Axial chest CT slice 128 of 291 (counted from the lowest slice); tube voltage 120 kVp, convolution kernel BONE; slices 1.25 mm thick, image width 420 mm.
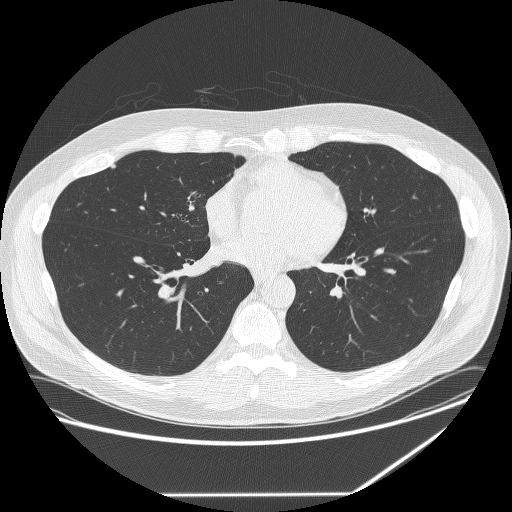
Pulmonary nodule at left=110, top=164, right=116, bottom=169 (box = the union of the readers' outlines on this slice), outlined by all four readers; longest diameter on this slice 4.8 mm on average over the four outlines (4.2–5.9 mm). Ratings, by the readers' most common answer with dissent counted, for the whole nodule: texture 5/5 (solid), all four readers agreeing; most readers (three of four) put margin at 5/5 (circumscribed), others 4/5 (one); sphericity 4/5 by two of four readers; the rest gave 3/5 (ovoid) (one), 5/5 (round) (one); calcification absent, all four readers agreeing; internal structure soft tissue, all four readers agreeing; subtlety 2/5 by two of four readers; the rest gave 3/5 (one), 4/5 (one); malignancy likelihood 2/5 by two of four readers; the rest gave 1/5 (one), 3/5 (one). Scale key (1–5): texture non-solid→solid, margin indistinct→circumscribed, sphericity linear→round, subtlety extremely subtle→obvious, malignancy likelihood highly unlikely→highly suspicious of cancer. Box edges are in pixels from the top-left corner of the image.